Chest CT, axial plane, 120 kVp, kernel D. Slice 53/300 from the bottom of the scan; thickness 1.00 mm; image width 311 mm.
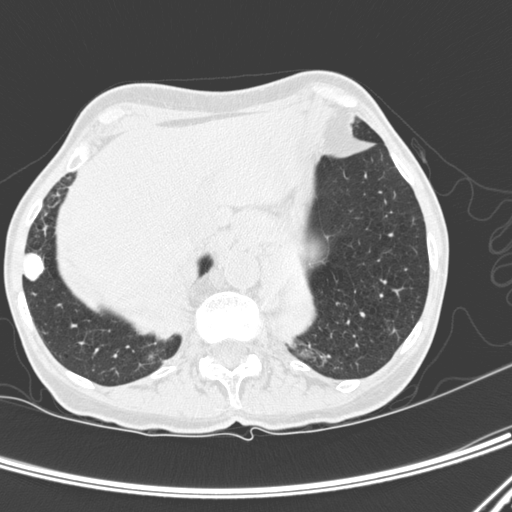
Pulmonary nodule, outlined by all four readers. Box on this slice left=22, top=251, right=44, bottom=282, the union of the readers' outlines on this slice; the four outlines give a longest diameter on this slice between 16.4 and 19.4 mm. Ratings across the readers, for the whole nodule: texture 5/5 (solid) from all four readers; margin 5/5 (circumscribed) from all four readers; sphericity from 4/5 to 5/5 (round) across the four readers; calcification: solid calcification (three), absent (one); internal structure soft tissue, all four readers agreeing; subtlety 5/5, all four readers agreeing; malignancy likelihood rated between 1 and 4 out of 5 by the four readers. Scale key (1–5): texture non-solid→solid, margin indistinct→circumscribed, sphericity linear→round, subtlety extremely subtle→obvious, malignancy likelihood highly unlikely→highly suspicious of cancer. Box edges are in pixels from the top-left corner of the image.